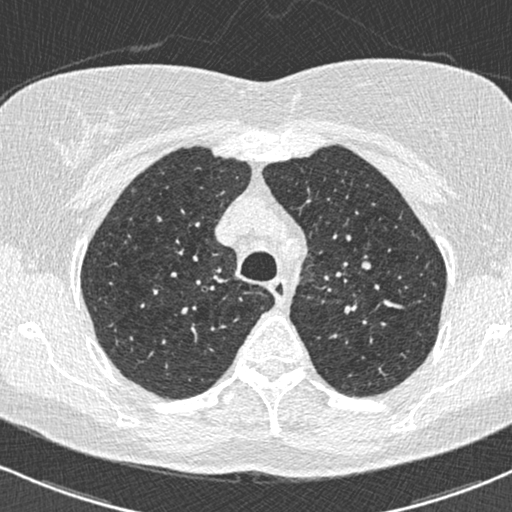
One axial slice (522 of 672, counting up from the lowest) of a chest CT acquired at 120 kVp with the B30f kernel; the image is 311 mm wide and the slice is 0.60 mm thick.
Pulmonary nodule at left=362, top=261, right=371, bottom=270 (box = the union of the readers' outlines on this slice), outlined by all four readers; the four outlines give a longest diameter on this slice between 6.3 and 6.6 mm. The readers' ratings, as ranges where they differ, for the whole nodule: texture 5/5 (solid), all four readers agreeing; margin from 4/5 to 5/5 (circumscribed) across the four readers; sphericity from 3/5 (ovoid) to 5/5 (round) across the four readers; calcification absent, all four readers agreeing; internal structure soft tissue, all four readers agreeing; subtlety from 1/5 to 5/5 across the four readers; malignancy likelihood from 2/5 to 3/5 across the four readers. Scale key (1–5): texture non-solid→solid, margin indistinct→circumscribed, sphericity linear→round, subtlety extremely subtle→obvious, malignancy likelihood highly unlikely→highly suspicious of cancer. Box edges are in pixels from the top-left corner of the image.